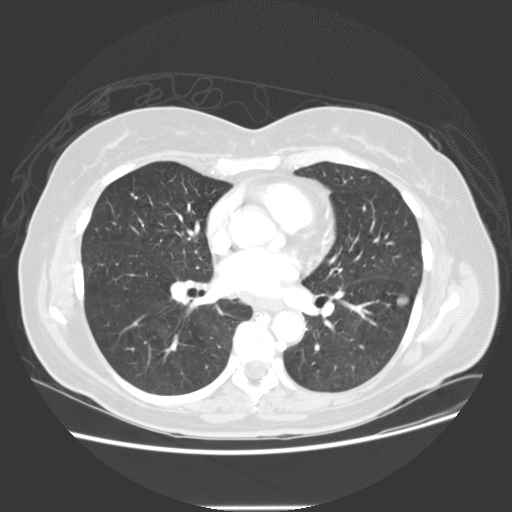
Axial chest CT slice 70 of 133 (counted from the lowest slice); tube voltage 120 kVp, convolution kernel STANDARD; slices 2.50 mm thick, image width 380 mm.
Pulmonary nodule, outlined by all four readers. Box on this slice left=396, top=294, right=410, bottom=307, the union of the readers' outlines on this slice; the four outlines give a longest diameter on this slice between 10.3 and 11.0 mm. Ratings across the readers, for the whole nodule: texture 5/5 (solid) from all four readers; margin from 4/5 to 5/5 (circumscribed) across the four readers; sphericity from 4/5 to 5/5 (round) across the four readers; calcification absent from all four readers; internal structure soft tissue from all four readers; subtlety from 3/5 to 5/5 across the four readers; malignancy likelihood 2–4/5 (the readers disagree). Scale key (1–5): texture non-solid→solid, margin indistinct→circumscribed, sphericity linear→round, subtlety extremely subtle→obvious, malignancy likelihood highly unlikely→highly suspicious of cancer. Box edges are in pixels from the top-left corner of the image.